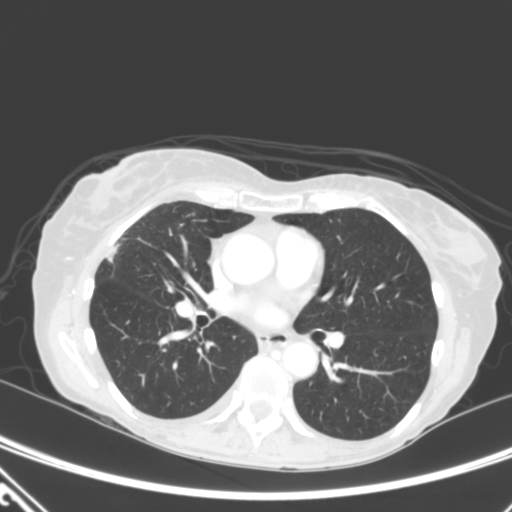
Chest CT, axial plane, 120 kVp, kernel B. Slice 177/320 from the bottom of the scan; thickness 2.00 mm; image width 339 mm.
Pulmonary nodule, outlined by all four readers. Box on this slice left=104, top=243, right=120, bottom=263, the union of the readers' outlines on this slice; median longest diameter on this slice 12.1 mm (readers' outlines 9.8–14.5 mm). Median ratings and the readers' spread, for the whole nodule: texture 5/5 (solid) from all four readers; median margin 4/5 (readers ranged 3/5 to 5/5 (circumscribed)); sphericity 3.5/5 at the median of four readers, spread 3/5 (ovoid) to 5/5 (round); calcification absent from all four readers; internal structure soft tissue, all four readers agreeing; subtlety 5/5 from all four readers; median malignancy likelihood 4.5/5 (readers ranged 2–5). Scale key (1–5): texture non-solid→solid, margin indistinct→circumscribed, sphericity linear→round, subtlety extremely subtle→obvious, malignancy likelihood highly unlikely→highly suspicious of cancer. Box edges are in pixels from the top-left corner of the image.